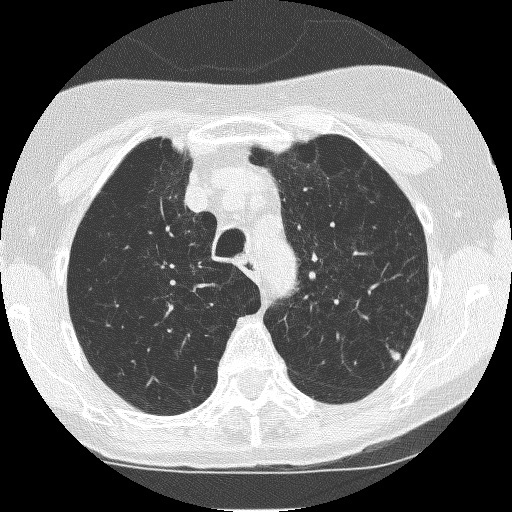
One axial slice (184 of 235, counting up from the lowest) of a chest CT acquired at 120 kVp with the BONE kernel; the image is 275 mm wide and the slice is 1.25 mm thick.
Pulmonary nodule at left=389, top=350, right=401, bottom=361 (box = the union of the readers' outlines on this slice), outlined by all four readers; median longest diameter on this slice 7.4 mm (readers' outlines 6.8–8.4 mm). Ratings, median across the readers with their spread, for the whole nodule: median texture 4.5/5 (readers ranged 4/5 to 5/5 (solid)); median margin 4/5 (readers ranged 3/5 to 5/5 (circumscribed)); sphericity 3.5/5 at the median of four readers, spread 3/5 (ovoid) to 4/5; calcification absent, all four readers agreeing; internal structure soft tissue from all four readers; median subtlety 4/5 (readers ranged 4–5); malignancy likelihood 3/5 at the median of four readers, spread 3–4. Scale key (1–5): texture non-solid→solid, margin indistinct→circumscribed, sphericity linear→round, subtlety extremely subtle→obvious, malignancy likelihood highly unlikely→highly suspicious of cancer. Box edges are in pixels from the top-left corner of the image.